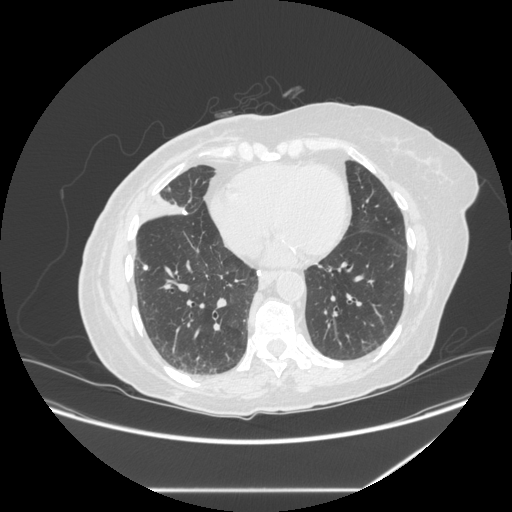
Axial chest CT slice 124 of 281 (counted from the lowest slice); 1.25 mm thick, image width 418 mm. Pulmonary nodule at left=143, top=264, right=148, bottom=271 (box = the union of the readers' outlines on this slice), outlined by all four readers; median longest diameter on this slice 5.9 mm (readers' outlines 5.2–6.6 mm). Ratings, median across the readers with their spread, for the whole nodule: texture 5/5 (solid) from all four readers; median margin 5/5 (circumscribed) (readers ranged 4/5 to 5/5 (circumscribed)); median sphericity 4.5/5 (readers ranged 3/5 (ovoid) to 5/5 (round)); calcification: central calcification (three), absent (one); internal structure soft tissue from all four readers; median subtlety 4/5 (readers ranged 1–5); median malignancy likelihood 1/5 (readers ranged 1–3). Scale key (1–5): texture non-solid→solid, margin indistinct→circumscribed, sphericity linear→round, subtlety extremely subtle→obvious, malignancy likelihood highly unlikely→highly suspicious of cancer. Box edges are in pixels from the top-left corner of the image.
Tube voltage 120 kVp; convolution kernel STANDARD.